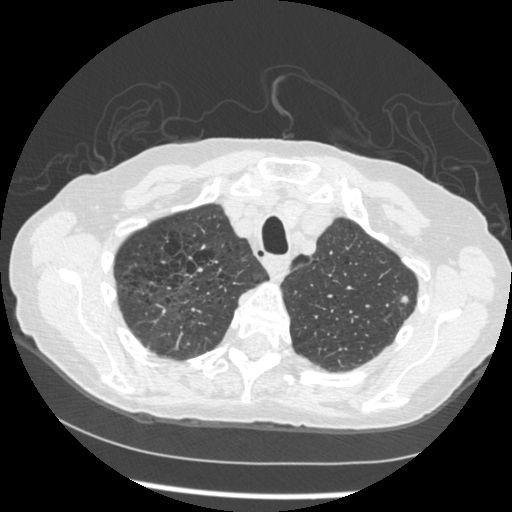
One axial slice (383 of 461, counting up from the lowest) of a chest CT acquired at 120 kVp with the STANDARD kernel; the image is 330 mm wide and the slice is 1.25 mm thick.
Pulmonary nodule at left=399, top=295, right=409, bottom=304 (box = the union of the readers' outlines on this slice), outlined by all four readers; median longest diameter on this slice 5.9 mm (readers' outlines 4.6–6.3 mm). Median ratings and the readers' spread, for the whole nodule: median texture 5/5 (solid) (readers ranged 3/5 (part-solid) to 5/5 (solid)); margin 4/5 at the median of four readers, spread 2/5 to 5/5 (circumscribed); median sphericity 4/5 (readers ranged 2/5 to 5/5 (round)); calcification absent, all four readers agreeing; internal structure soft tissue from all four readers; subtlety 4.5/5 at the median of four readers, spread 3–5; malignancy likelihood 3/5 at the median of four readers, spread 2–4. Scale key (1–5): texture non-solid→solid, margin indistinct→circumscribed, sphericity linear→round, subtlety extremely subtle→obvious, malignancy likelihood highly unlikely→highly suspicious of cancer. Box edges are in pixels from the top-left corner of the image.